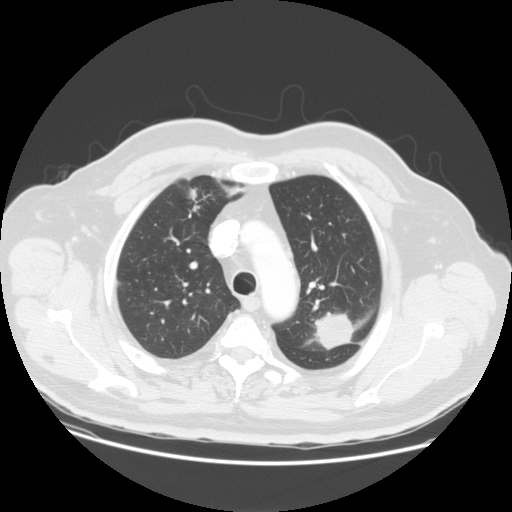
One axial slice (117 of 149, counting up from the lowest) of a chest CT acquired at 120 kVp with the STANDARD kernel; the image is 400 mm wide and the slice is 2.50 mm thick.
Two pulmonary nodules are outlined on this slice; from the image's left to its right: (1) Pulmonary nodule outlined by all four readers; box left=186, top=186, right=200, bottom=212 (the union of the readers' outlines on this slice); median longest diameter on this slice 12.1 mm (readers' outlines 11.3–18.6 mm). Median ratings and the readers' spread, for the whole nodule: texture 4.5/5 at the median of four readers, spread 1/5 (non-solid) to 5/5 (solid); margin 4/5, all four readers agreeing; sphericity 3/5 (ovoid) at the median of four readers, spread 3/5 (ovoid) to 5/5 (round); calcification absent, all four readers agreeing; internal structure soft tissue from all four readers; subtlety 5/5 from all four readers; median malignancy likelihood 5/5 (readers ranged 4–5). (2) Pulmonary nodule at left=308, top=313, right=367, bottom=349 (box = the union of the readers' outlines on this slice), outlined by three of the four readers; the three outlines give a longest diameter on this slice between 31.9 and 49.8 mm. Ratings across the readers, for the whole nodule: texture 5/5 (solid), all three readers agreeing; margin from 4/5 to 5/5 (circumscribed) across the three readers; sphericity from 4/5 to 5/5 (round) across the three readers; calcification absent, all three readers agreeing; internal structure soft tissue from all three readers; subtlety 5/5, all three readers agreeing; malignancy likelihood from 4/5 to 5/5 across the three readers. Scale key (1–5): texture non-solid→solid, margin indistinct→circumscribed, sphericity linear→round, subtlety extremely subtle→obvious, malignancy likelihood highly unlikely→highly suspicious of cancer. Box edges are in pixels from the top-left corner of the image.